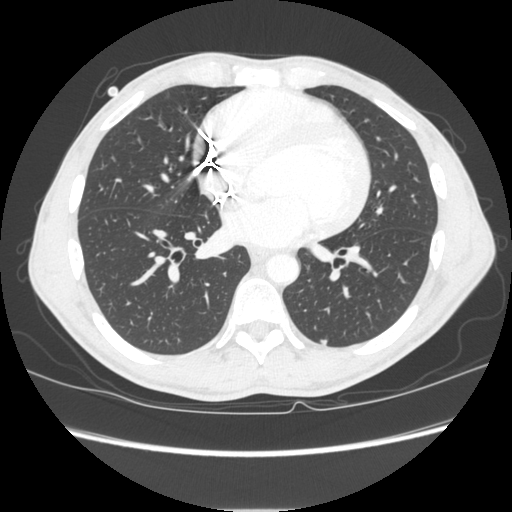
Axial chest CT slice 121 of 261 (counted from the lowest slice); tube voltage 120 kVp, convolution kernel STANDARD; slices 1.25 mm thick, image width 350 mm.
Pulmonary nodule outlined by all four readers; box left=320, top=339, right=327, bottom=345 (the union of the readers' outlines on this slice); median longest diameter on this slice 5.3 mm (readers' outlines 4.6–5.8 mm). Median ratings and the readers' spread, for the whole nodule: texture 5/5 (solid), all four readers agreeing; margin 5/5 (circumscribed) from all four readers; sphericity 4/5 at the median of four readers, spread 3/5 (ovoid) to 5/5 (round); calcification absent, all four readers agreeing; internal structure soft tissue, all four readers agreeing; subtlety 3.5/5 at the median of four readers, spread 3–4; median malignancy likelihood 3/5 (readers ranged 2–3). Scale key (1–5): texture non-solid→solid, margin indistinct→circumscribed, sphericity linear→round, subtlety extremely subtle→obvious, malignancy likelihood highly unlikely→highly suspicious of cancer. Box edges are in pixels from the top-left corner of the image.